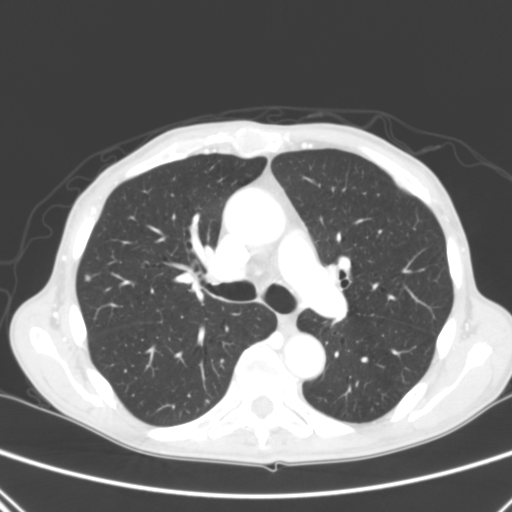
Axial chest CT slice 178 of 290 (counted from the lowest slice); 2.00 mm thick, image width 327 mm. Two pulmonary nodules are outlined on this slice; from the image's left to its right: (1) Pulmonary nodule at left=84, top=275, right=90, bottom=281 (box = the union of the readers' outlines on this slice), outlined by three of the four readers; longest diameter on this slice 4.8 mm on average over the three outlines (4.3–5.0 mm). Ratings, by the readers' most common answer with dissent counted, for the whole nodule: most readers (two of three) put texture at 5/5 (solid), others 4/5 (one); margin 5/5 (circumscribed) by two of three readers; the rest gave 2/5 (one); sphericity split among the readers: 3/5 (ovoid) (one), 4/5 (one), 5/5 (round) (one); calcification absent, all three readers agreeing; internal structure soft tissue, all three readers agreeing; subtlety split among the readers: 3/5 (one), 4/5 (one), 5/5 (one); malignancy likelihood split among the readers: 1/5 (one), 2/5 (one), 3/5 (one). (2) Pulmonary nodule, outlined by one of the four readers. Box on this slice left=205, top=399, right=209, bottom=403, that reader's outline on this slice; longest diameter on this slice 2.9 mm. Ratings by that reader, for the whole nodule: texture 5/5 (solid); margin 5/5 (circumscribed); sphericity 5/5 (round); calcification absent; internal structure soft tissue; subtlety 5/5; malignancy likelihood 3/5. Scale key (1–5): texture non-solid→solid, margin indistinct→circumscribed, sphericity linear→round, subtlety extremely subtle→obvious, malignancy likelihood highly unlikely→highly suspicious of cancer. Box edges are in pixels from the top-left corner of the image.
Acquired at 120 kVp and reconstructed with the B kernel.